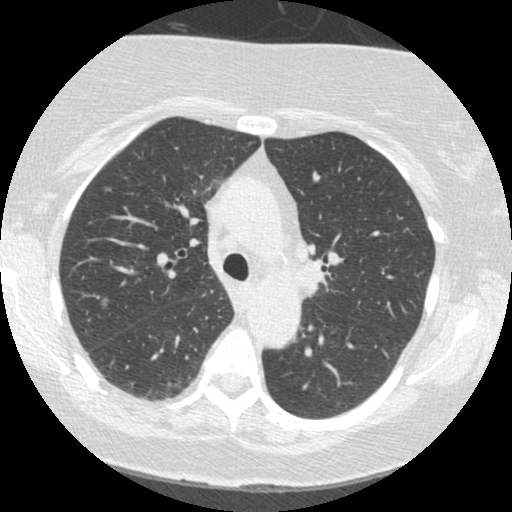
One axial slice (230 of 372, counting up from the lowest) of a chest CT acquired at 120 kVp with the STANDARD kernel; the image is 300 mm wide and the slice is 1.25 mm thick.
Pulmonary nodule, outlined by three of the four readers. Box on this slice left=98, top=298, right=108, bottom=309, the union of the readers' outlines on this slice; median longest diameter on this slice 7.1 mm (readers' outlines 7.1–7.2 mm). Median ratings and the readers' spread, for the whole nodule: median texture 4/5 (readers ranged 1/5 (non-solid) to 4/5); margin 4/5 at the median of three readers, spread 1/5 (indistinct) to 4/5; median sphericity 4/5 (readers ranged 4/5 to 5/5 (round)); calcification absent, all three readers agreeing; internal structure soft tissue, all three readers agreeing; subtlety 4/5 at the median of three readers, spread 2–4; malignancy likelihood 3/5 at the median of three readers, spread 3–4. Scale key (1–5): texture non-solid→solid, margin indistinct→circumscribed, sphericity linear→round, subtlety extremely subtle→obvious, malignancy likelihood highly unlikely→highly suspicious of cancer. Box edges are in pixels from the top-left corner of the image.